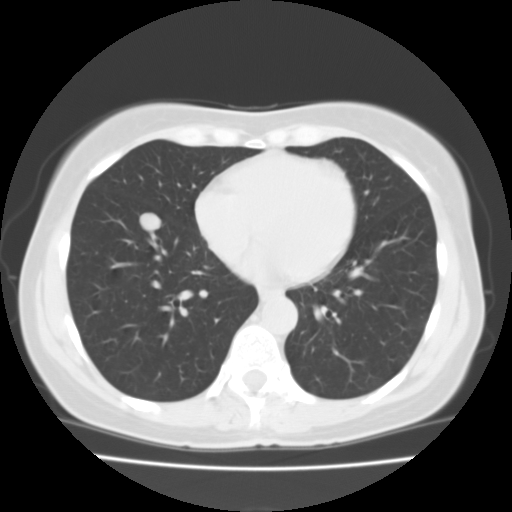
Chest CT, axial plane, 135 kVp, kernel FC01. Slice 39/105 from the bottom of the scan; thickness 3.00 mm; image width 330 mm.
Pulmonary nodule at left=139, top=212, right=162, bottom=232 (box = the union of the readers' outlines on this slice), outlined by all four readers; longest diameter on this slice 15.7 mm on average over the four outlines (15.0–16.2 mm). Ratings, by the readers' most common answer with dissent counted, for the whole nodule: texture 5/5 (solid), all four readers agreeing; margin 5/5 (circumscribed) by two of four readers; the rest gave 3/5 (one), 4/5 (one); sphericity 5/5 (round) by three of four readers; the rest gave 4/5 (one); calcification absent from all four readers; internal structure soft tissue, all four readers agreeing; subtlety 5/5 by three of four readers; the rest gave 3/5 (one); malignancy likelihood 5/5 by two of four readers; the rest gave 2/5 (one), 3/5 (one). Scale key (1–5): texture non-solid→solid, margin indistinct→circumscribed, sphericity linear→round, subtlety extremely subtle→obvious, malignancy likelihood highly unlikely→highly suspicious of cancer. Box edges are in pixels from the top-left corner of the image.